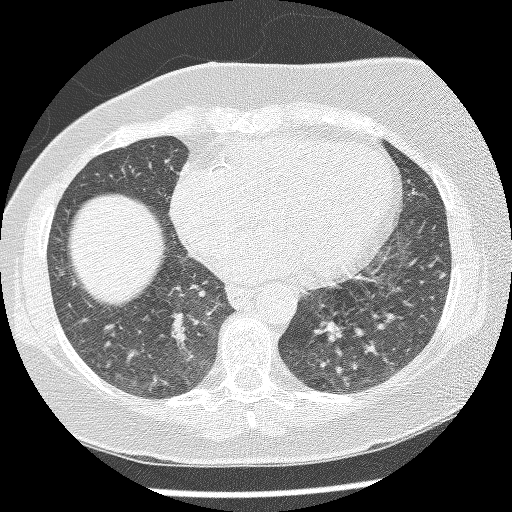
Axial slice 97 of 220 of a chest CT (slice 1 is the lowest), reconstructed with the BONE kernel at 120 kVp; 1.25 mm slice thickness and 306 mm image width.
Pulmonary nodule, outlined by three of the four readers. Box on this slice left=438, top=272, right=446, bottom=279, the union of the readers' outlines on this slice; longest diameter on this slice 4.9 mm on average over the three outlines (4.7–5.1 mm). The readers' prevailing ratings and who disagreed, for the whole nodule: most readers (two of three) put texture at 4/5, others 5/5 (solid) (one); margin 3/5 by two of three readers; the rest gave 4/5 (one); most readers (two of three) put sphericity at 3/5 (ovoid), others 2/5 (one); calcification absent from all three readers; internal structure soft tissue from all three readers; subtlety split among the readers: 1/5 (one), 3/5 (one), 4/5 (one); malignancy likelihood 3/5 by two of three readers; the rest gave 5/5 (one). Scale key (1–5): texture non-solid→solid, margin indistinct→circumscribed, sphericity linear→round, subtlety extremely subtle→obvious, malignancy likelihood highly unlikely→highly suspicious of cancer. Box edges are in pixels from the top-left corner of the image.